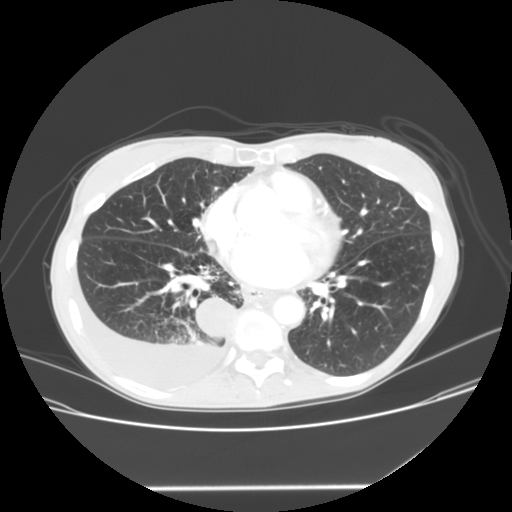
Axial chest CT slice 58 of 133 (counted from the lowest slice); tube voltage 120 kVp, convolution kernel STANDARD; slices 2.50 mm thick, image width 360 mm.
Pulmonary nodule at left=196, top=298, right=237, bottom=337 (box = the union of the readers' outlines on this slice), outlined by two of the four readers; longest diameter on this slice 30.0 mm on average over the two outlines (29.7–30.2 mm). Ratings, by the readers' most common answer with dissent counted, for the whole nodule: texture split among the readers: 4/5 (one), 5/5 (solid) (one); margin 5/5 (circumscribed), both readers agreeing; sphericity split among the readers: 4/5 (one), 5/5 (round) (one); calcification absent from both readers; internal structure soft tissue from both readers; subtlety 5/5 from both readers; malignancy likelihood split among the readers: 2/5 (one), 3/5 (one). Scale key (1–5): texture non-solid→solid, margin indistinct→circumscribed, sphericity linear→round, subtlety extremely subtle→obvious, malignancy likelihood highly unlikely→highly suspicious of cancer. Box edges are in pixels from the top-left corner of the image.